Chest CT, axial plane, 120 kVp, kernel STANDARD. Slice 417/474 from the bottom of the scan; thickness 1.25 mm; image width 330 mm.
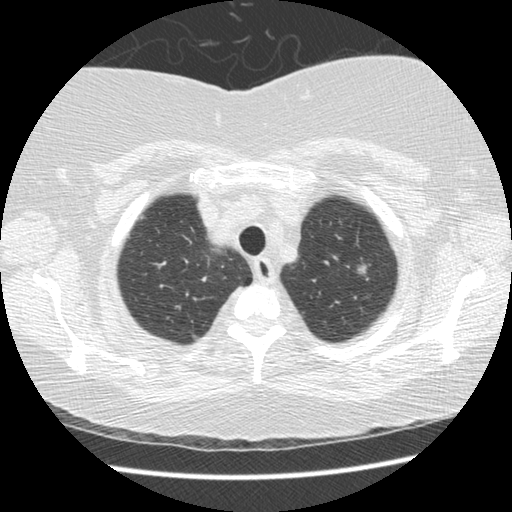
Pulmonary nodule, outlined by three of the four readers. Box on this slice left=356, top=262, right=368, bottom=276, the union of the readers' outlines on this slice; the three outlines give a longest diameter on this slice between 7.9 and 9.2 mm. The readers' ratings, as ranges where they differ, for the whole nodule: texture from 1/5 (non-solid) to 5/5 (solid) across the three readers; margin from 2/5 to 4/5 across the three readers; sphericity from 4/5 to 5/5 (round) across the three readers; calcification absent, all three readers agreeing; internal structure soft tissue from all three readers; subtlety rated between 4 and 5 out of 5 by the three readers; malignancy likelihood 4/5 from all three readers. Scale key (1–5): texture non-solid→solid, margin indistinct→circumscribed, sphericity linear→round, subtlety extremely subtle→obvious, malignancy likelihood highly unlikely→highly suspicious of cancer. Box edges are in pixels from the top-left corner of the image.